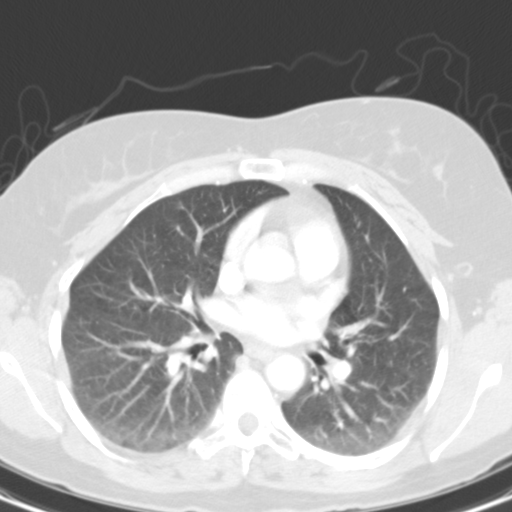
Slice 58/94 of a chest CT, counting up from the lowest; image width 292 mm, slice thickness 3.00 mm. This slice carries no reader outline of a nodule 3 mm or larger.
Acquired at 130 kVp and reconstructed with the B31s kernel.